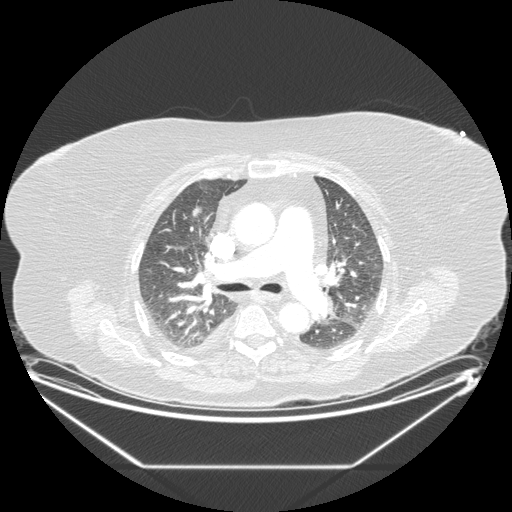
Slice 121/206 of a chest CT, counting up from the lowest; image width 460 mm, slice thickness 1.25 mm. Pulmonary nodule, outlined by three of the four readers, two of them on this slice. Box on this slice left=192, top=206, right=202, bottom=217, the union of the readers' outlines on this slice; longest diameter on this slice 11.1 mm on average over the two outlines (10.9–11.4 mm). The readers' prevailing ratings and who disagreed, for the whole nodule: texture 5/5 (solid) by two of three readers; the rest gave 1/5 (non-solid) (one); margin 4/5 from all three readers; most readers (two of three) put sphericity at 3/5 (ovoid), others 2/5 (one); calcification absent from all three readers; internal structure soft tissue from all three readers; most readers (two of three) put subtlety at 5/5, others 4/5 (one); most readers (two of three) put malignancy likelihood at 5/5, others 3/5 (one). Scale key (1–5): texture non-solid→solid, margin indistinct→circumscribed, sphericity linear→round, subtlety extremely subtle→obvious, malignancy likelihood highly unlikely→highly suspicious of cancer. Box edges are in pixels from the top-left corner of the image.
Acquired at 120 kVp and reconstructed with the STANDARD kernel.